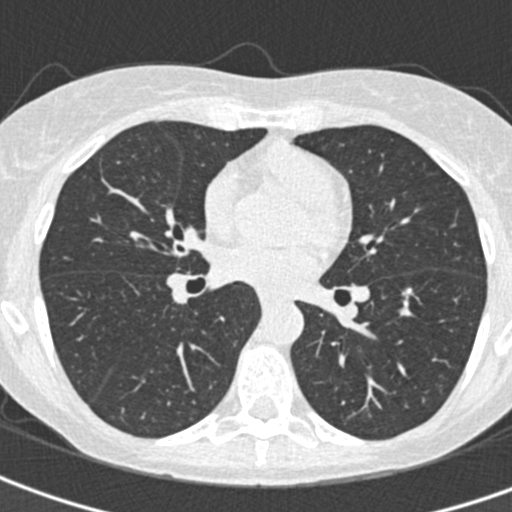
Axial slice 216 of 425 of a chest CT (slice 1 is the lowest), reconstructed with the B30f kernel at 120 kVp; 0.75 mm slice thickness and 276 mm image width.
Pulmonary nodule outlined by all four readers, two of them on this slice; box left=403, top=288, right=412, bottom=308 (the union of the readers' outlines on this slice); median longest diameter on this slice 7.5 mm (readers' outlines 3.8–11.3 mm). Median ratings and the readers' spread, for the whole nodule: texture 5/5 (solid), all four readers agreeing; margin 5/5 (circumscribed), all four readers agreeing; sphericity 4/5 at the median of four readers, spread 2/5 to 5/5 (round); calcification solid calcification, all four readers agreeing; internal structure soft tissue, all four readers agreeing; subtlety 5/5 from all four readers; malignancy likelihood 1/5, all four readers agreeing. Scale key (1–5): texture non-solid→solid, margin indistinct→circumscribed, sphericity linear→round, subtlety extremely subtle→obvious, malignancy likelihood highly unlikely→highly suspicious of cancer. Box edges are in pixels from the top-left corner of the image.